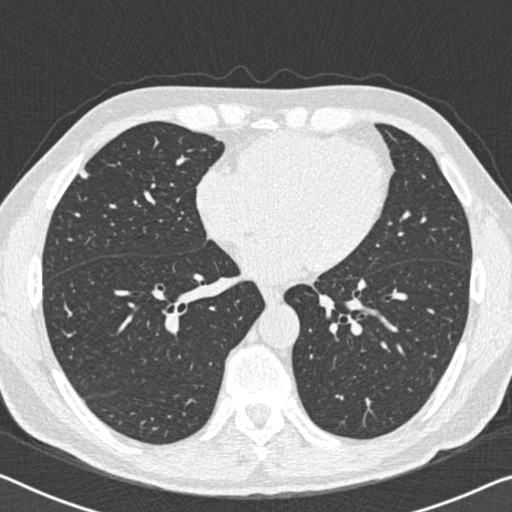
Axial chest CT slice 224 of 483 (counted from the lowest slice); 0.75 mm thick, image width 334 mm. Pulmonary nodule at left=78, top=168, right=89, bottom=180 (box = the union of the readers' outlines on this slice), outlined by all four readers; the four outlines give a longest diameter on this slice between 6.0 and 7.9 mm. Ratings across the readers, for the whole nodule: texture from 4/5 to 5/5 (solid) across the four readers; margin from 4/5 to 5/5 (circumscribed) across the four readers; sphericity from 3/5 (ovoid) to 5/5 (round) across the four readers; calcification absent, all four readers agreeing; internal structure soft tissue from all four readers; subtlety from 3/5 to 5/5 across the four readers; malignancy likelihood rated between 2 and 4 out of 5 by the four readers. Scale key (1–5): texture non-solid→solid, margin indistinct→circumscribed, sphericity linear→round, subtlety extremely subtle→obvious, malignancy likelihood highly unlikely→highly suspicious of cancer. Box edges are in pixels from the top-left corner of the image.
Acquired at 120 kVp and reconstructed with the B30f kernel.